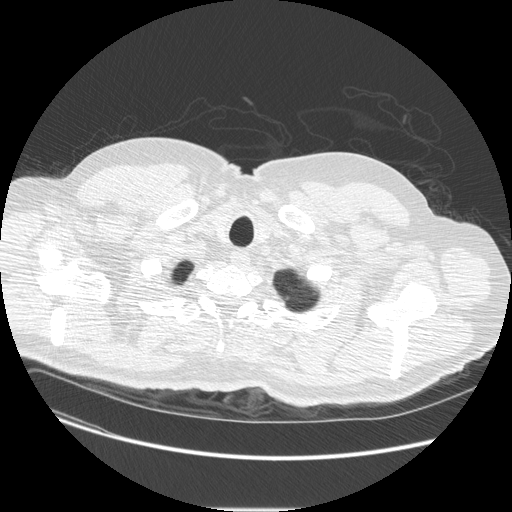
One axial slice (437 of 461, counting up from the lowest) of a chest CT acquired at 120 kVp with the STANDARD kernel; the image is 400 mm wide and the slice is 1.25 mm thick.
Pulmonary nodule, outlined by one of the four readers. Box on this slice left=284, top=295, right=289, bottom=300, that reader's outline on this slice; longest diameter on this slice 4.6 mm. That reader's ratings, for the whole nodule: texture 5/5 (solid); margin 4/5; sphericity 4/5; calcification absent; internal structure soft tissue; subtlety 5/5; malignancy likelihood 3/5. Scale key (1–5): texture non-solid→solid, margin indistinct→circumscribed, sphericity linear→round, subtlety extremely subtle→obvious, malignancy likelihood highly unlikely→highly suspicious of cancer. Box edges are in pixels from the top-left corner of the image.